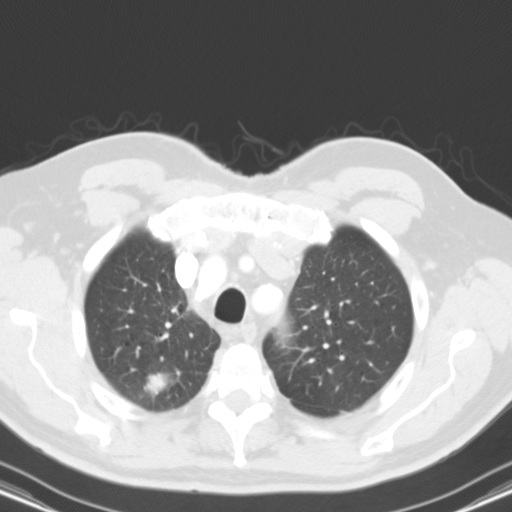
Axial slice 93 of 116 of a chest CT (slice 1 is the lowest), reconstructed with the B31s kernel at 130 kVp; 3.00 mm slice thickness and 342 mm image width.
Pulmonary nodule, outlined by three of the four readers. Box on this slice left=143, top=372, right=175, bottom=396, the union of the readers' outlines on this slice; longest diameter on this slice 16.5–21.0 mm across the three outlines. The readers' ratings, as ranges where they differ, for the whole nodule: texture 5/5 (solid), all three readers agreeing; margin 4/5 from all three readers; sphericity from 2/5 to 4/5 across the three readers; calcification absent from all three readers; internal structure soft tissue from all three readers; subtlety 5/5, all three readers agreeing; malignancy likelihood 5/5 from all three readers. Scale key (1–5): texture non-solid→solid, margin indistinct→circumscribed, sphericity linear→round, subtlety extremely subtle→obvious, malignancy likelihood highly unlikely→highly suspicious of cancer. Box edges are in pixels from the top-left corner of the image.